One axial slice (104 of 290, counting up from the lowest) of a chest CT acquired at 120 kVp with the D kernel; the image is 339 mm wide and the slice is 1.00 mm thick.
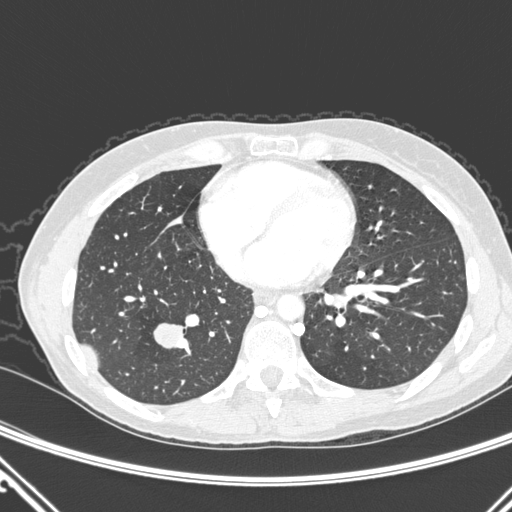
Pulmonary nodule outlined by all four readers; box left=153, top=322, right=185, bottom=349 (the union of the readers' outlines on this slice); median longest diameter on this slice 20.2 mm (readers' outlines 19.9–22.6 mm). Median ratings and the readers' spread, for the whole nodule: texture 5/5 (solid), all four readers agreeing; margin 4.5/5 at the median of four readers, spread 4/5 to 5/5 (circumscribed); sphericity 4/5 at the median of four readers, spread 2/5 to 5/5 (round); calcification absent, all four readers agreeing; internal structure soft tissue from all four readers; subtlety 5/5 from all four readers; median malignancy likelihood 4.5/5 (readers ranged 3–5). Scale key (1–5): texture non-solid→solid, margin indistinct→circumscribed, sphericity linear→round, subtlety extremely subtle→obvious, malignancy likelihood highly unlikely→highly suspicious of cancer. Box edges are in pixels from the top-left corner of the image.